Axial chest CT slice 173 of 233 (counted from the lowest slice); tube voltage 120 kVp, convolution kernel STANDARD; slices 1.25 mm thick, image width 340 mm.
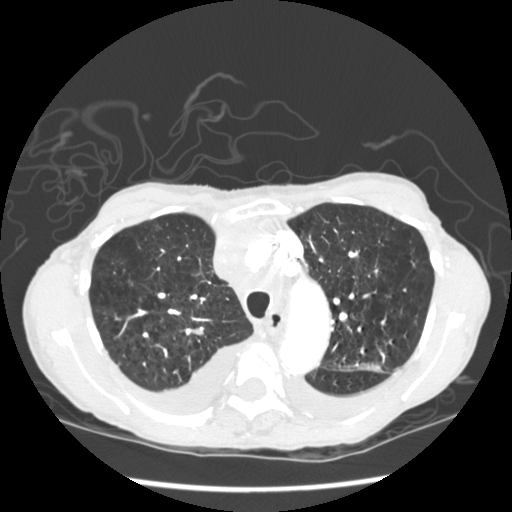
Pulmonary nodule outlined by all four readers; box left=192, top=328, right=204, bottom=335 (the union of the readers' outlines on this slice); the four outlines give a longest diameter on this slice between 6.1 and 8.2 mm. The readers' ratings, as ranges where they differ, for the whole nodule: texture 5/5 (solid), all four readers agreeing; margin from 4/5 to 5/5 (circumscribed) across the four readers; sphericity from 3/5 (ovoid) to 4/5 across the four readers; calcification absent from all four readers; internal structure soft tissue, all four readers agreeing; subtlety 4–5/5 (the readers disagree); malignancy likelihood rated between 2 and 4 out of 5 by the four readers. Scale key (1–5): texture non-solid→solid, margin indistinct→circumscribed, sphericity linear→round, subtlety extremely subtle→obvious, malignancy likelihood highly unlikely→highly suspicious of cancer. Box edges are in pixels from the top-left corner of the image.